Axial slice 87 of 214 of a chest CT (slice 1 is the lowest), reconstructed with the LUNG kernel at 120 kVp; 1.25 mm slice thickness and 420 mm image width.
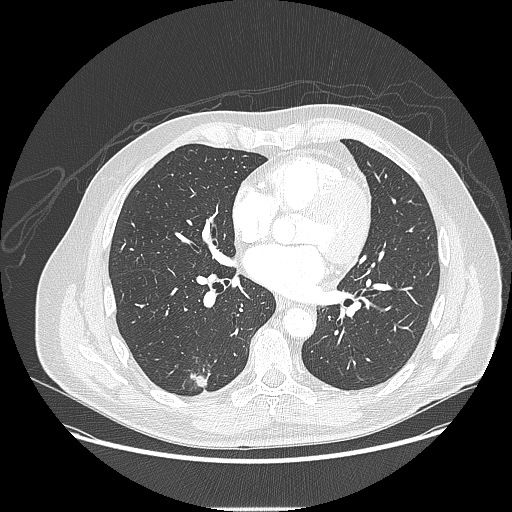
Pulmonary nodule outlined by all four readers, three of them on this slice; box left=191, top=374, right=208, bottom=388 (the union of the readers' outlines on this slice); median longest diameter on this slice 11.7 mm (readers' outlines 11.2–15.5 mm). Median ratings and the readers' spread, for the whole nodule: texture 5/5 (solid) at the median of four readers, spread 4/5 to 5/5 (solid); median margin 4/5 (readers ranged 1/5 (indistinct) to 4/5); sphericity 2.5/5 at the median of four readers, spread 2/5 to 3/5 (ovoid); calcification absent, all four readers agreeing; internal structure soft tissue, all four readers agreeing; median subtlety 4.5/5 (readers ranged 4–5); median malignancy likelihood 4/5 (readers ranged 3–4). Scale key (1–5): texture non-solid→solid, margin indistinct→circumscribed, sphericity linear→round, subtlety extremely subtle→obvious, malignancy likelihood highly unlikely→highly suspicious of cancer. Box edges are in pixels from the top-left corner of the image.